One axial slice (124 of 350, counting up from the lowest) of a chest CT acquired at 120 kVp with the C kernel; the image is 371 mm wide and the slice is 1.50 mm thick.
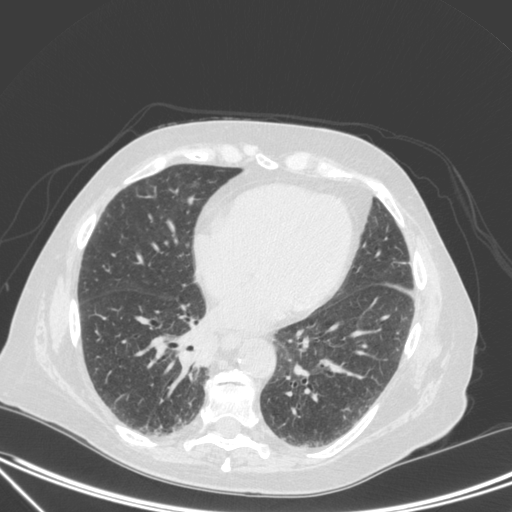
Pulmonary nodule outlined by one of the four readers; box left=194, top=335, right=218, bottom=366 (that reader's outline on this slice); longest diameter on this slice 26.8 mm. Ratings by that reader, for the whole nodule: texture 5/5 (solid); margin 3/5; sphericity 3/5 (ovoid); calcification absent; internal structure soft tissue; subtlety 5/5; malignancy likelihood 4/5. Scale key (1–5): texture non-solid→solid, margin indistinct→circumscribed, sphericity linear→round, subtlety extremely subtle→obvious, malignancy likelihood highly unlikely→highly suspicious of cancer. Box edges are in pixels from the top-left corner of the image.